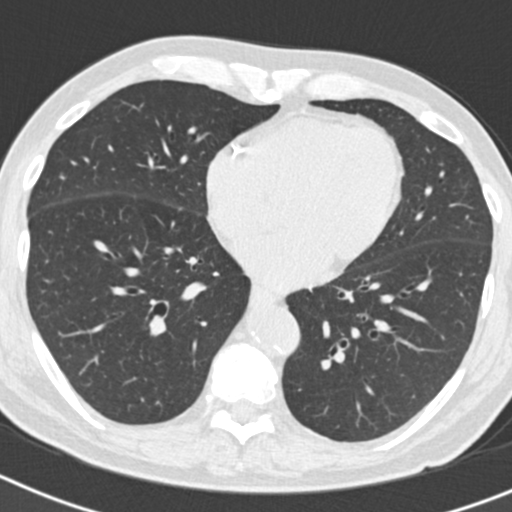
Axial chest CT slice 82 of 186 (counted from the lowest slice); 2.00 mm thick, image width 300 mm. The readers outlined no nodule of 3 mm or more on this slice.
Tube voltage 120 kVp; convolution kernel B30f.